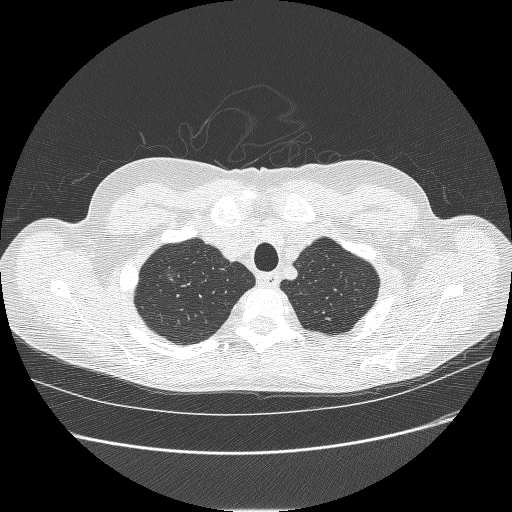
Axial chest CT slice 216 of 238 (counted from the lowest slice); 1.25 mm thick, image width 360 mm. Pulmonary nodule outlined by two of the four readers; box left=164, top=271, right=177, bottom=285 (the union of the readers' outlines on this slice); longest diameter on this slice 9.7 mm on average over the two outlines (8.2–11.1 mm). The readers' prevailing ratings and who disagreed, for the whole nodule: texture 1/5 (non-solid) from both readers; margin 1/5 (indistinct), both readers agreeing; sphericity 4/5, both readers agreeing; calcification absent from both readers; internal structure soft tissue, both readers agreeing; subtlety 1/5 from both readers; malignancy likelihood 3/5 from both readers. Scale key (1–5): texture non-solid→solid, margin indistinct→circumscribed, sphericity linear→round, subtlety extremely subtle→obvious, malignancy likelihood highly unlikely→highly suspicious of cancer. Box edges are in pixels from the top-left corner of the image.
Scan settings: 120 kVp, BONE reconstruction kernel.